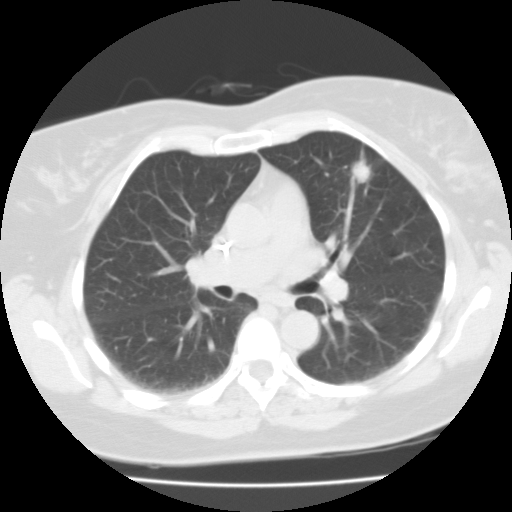
Axial chest CT slice 46 of 87 (counted from the lowest slice); 3.00 mm thick, image width 333 mm. Pulmonary nodule at left=351, top=147, right=373, bottom=185 (box = the union of the readers' outlines on this slice), outlined by all four readers; longest diameter on this slice 17.1–22.8 mm across the four outlines. Ratings across the readers, for the whole nodule: texture from 4/5 to 5/5 (solid) across the four readers; margin from 2/5 to 4/5 across the four readers; sphericity from 3/5 (ovoid) to 5/5 (round) across the four readers; calcification absent, all four readers agreeing; internal structure soft tissue from all four readers; subtlety from 4/5 to 5/5 across the four readers; malignancy likelihood rated between 3 and 5 out of 5 by the four readers. Scale key (1–5): texture non-solid→solid, margin indistinct→circumscribed, sphericity linear→round, subtlety extremely subtle→obvious, malignancy likelihood highly unlikely→highly suspicious of cancer. Box edges are in pixels from the top-left corner of the image.
Acquired at 135 kVp and reconstructed with the FC01 kernel.